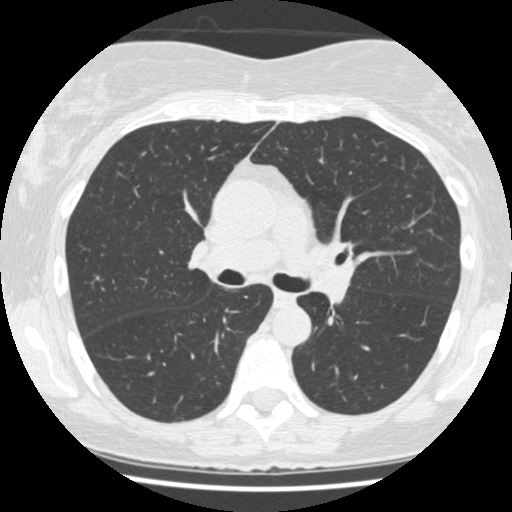
Chest CT, axial plane, 120 kVp, kernel STANDARD. Slice 280/477 from the bottom of the scan; thickness 1.25 mm; image width 320 mm.
Pulmonary nodule outlined by two of the four readers; box left=142, top=152, right=146, bottom=156 (the union of the readers' outlines on this slice); longest diameter on this slice 3.3 mm on average over the two outlines (3.1–3.5 mm). The readers' prevailing ratings and who disagreed, for the whole nodule: texture 5/5 (solid), both readers agreeing; margin split among the readers: 3/5 (one), 4/5 (one); sphericity split among the readers: 4/5 (one), 5/5 (round) (one); calcification absent from both readers; internal structure soft tissue from both readers; subtlety split among the readers: 1/5 (one), 2/5 (one); malignancy likelihood split among the readers: 1/5 (one), 2/5 (one). Scale key (1–5): texture non-solid→solid, margin indistinct→circumscribed, sphericity linear→round, subtlety extremely subtle→obvious, malignancy likelihood highly unlikely→highly suspicious of cancer. Box edges are in pixels from the top-left corner of the image.